One axial slice (62 of 183, counting up from the lowest) of a chest CT acquired at 135 kVp with the FC03 kernel; the image is 484 mm wide and the slice is 2.00 mm thick.
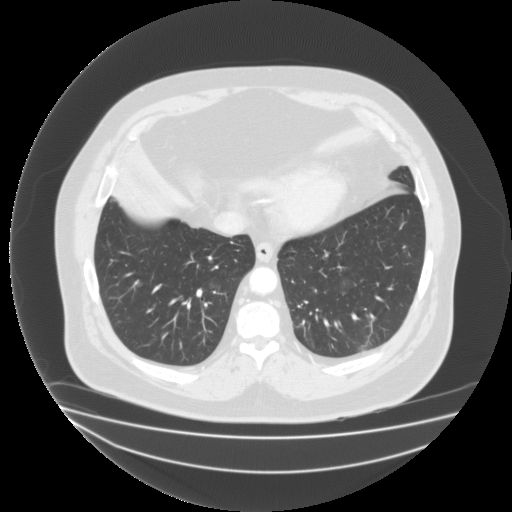
Pulmonary nodule, outlined by two of the four readers, one of them on this slice. Box on this slice left=210, top=285, right=215, bottom=290, the one reader's outline on this slice; longest diameter on this slice 6.1 mm. Ratings, median across the readers with their spread, for the whole nodule: texture 1.5/5 at the median of two readers, spread 1/5 (non-solid) to 2/5; margin 2/5 from both readers; sphericity 3.5/5 at the median of two readers, spread 3/5 (ovoid) to 4/5; calcification absent from both readers; internal structure split among the readers: soft tissue (one), fluid (one); subtlety 3/5 at the median of two readers, spread 2–4; malignancy likelihood 3/5, both readers agreeing. Scale key (1–5): texture non-solid→solid, margin indistinct→circumscribed, sphericity linear→round, subtlety extremely subtle→obvious, malignancy likelihood highly unlikely→highly suspicious of cancer. Box edges are in pixels from the top-left corner of the image.